Chest CT, axial plane, 135 kVp, kernel FC01. Slice 49/112 from the bottom of the scan; thickness 3.00 mm; image width 337 mm.
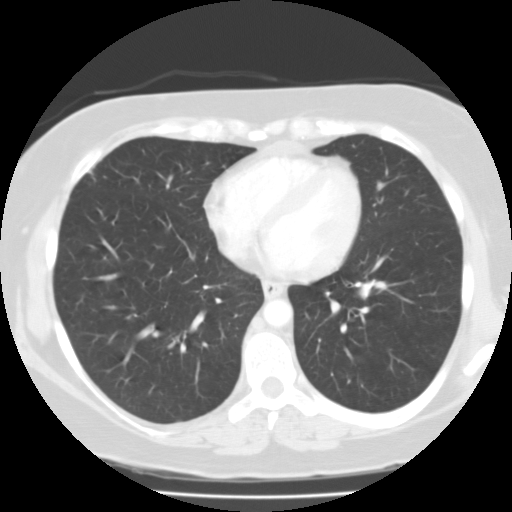
Pulmonary nodule at left=153, top=332, right=158, bottom=336 (box = that reader's outline on this slice), outlined by one of the four readers; longest diameter on this slice 4.2 mm. That reader's ratings, for the whole nodule: texture 5/5 (solid); margin 5/5 (circumscribed); sphericity 5/5 (round); calcification solid calcification; internal structure soft tissue; subtlety 5/5; malignancy likelihood 1/5. Scale key (1–5): texture non-solid→solid, margin indistinct→circumscribed, sphericity linear→round, subtlety extremely subtle→obvious, malignancy likelihood highly unlikely→highly suspicious of cancer. Box edges are in pixels from the top-left corner of the image.